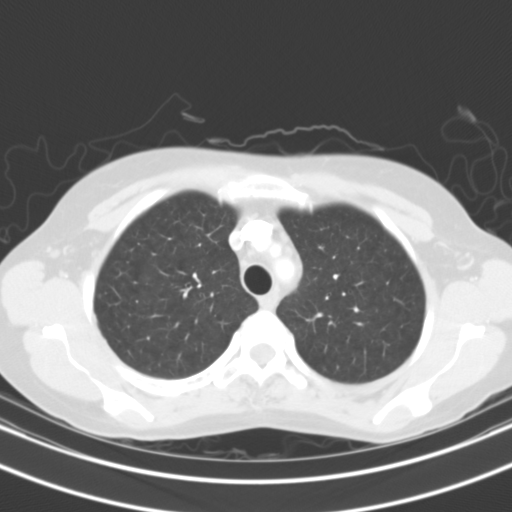
Axial slice 87 of 108 of a chest CT (slice 1 is the lowest), reconstructed with the B31s kernel at 130 kVp; 3.00 mm slice thickness and 322 mm image width.
The readers outlined no nodule of 3 mm or more on this slice.